Axial slice 156 of 235 of a chest CT (slice 1 is the lowest), reconstructed with the BONE kernel at 120 kVp; 1.25 mm slice thickness and 275 mm image width.
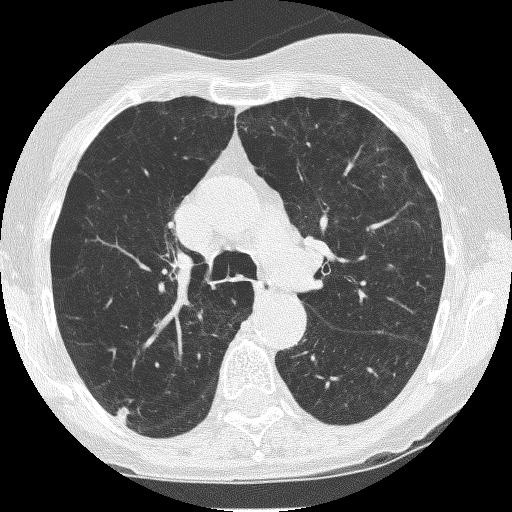
Pulmonary nodule at left=114, top=408, right=129, bottom=424 (box = the union of the readers' outlines on this slice), outlined by two of the four readers; longest diameter on this slice 7.7–8.9 mm across the two outlines. The readers' ratings, as ranges where they differ, for the whole nodule: texture 5/5 (solid), both readers agreeing; margin 4/5, both readers agreeing; sphericity from 2/5 to 3/5 (ovoid) across the two readers; calcification absent, both readers agreeing; internal structure soft tissue from both readers; subtlety 5/5, both readers agreeing; malignancy likelihood 3/5 from both readers. Scale key (1–5): texture non-solid→solid, margin indistinct→circumscribed, sphericity linear→round, subtlety extremely subtle→obvious, malignancy likelihood highly unlikely→highly suspicious of cancer. Box edges are in pixels from the top-left corner of the image.